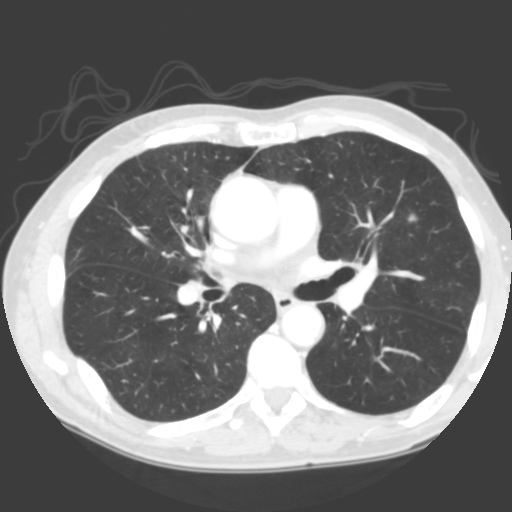
Slice 182/335 of a chest CT, counting up from the lowest; image width 319 mm, slice thickness 2.00 mm. Pulmonary nodule at left=405, top=211, right=419, bottom=223 (box = the union of the readers' outlines on this slice), outlined by three of the four readers; median longest diameter on this slice 7.3 mm (readers' outlines 7.0–8.5 mm). Ratings, median across the readers with their spread, for the whole nodule: median texture 4/5 (readers ranged 4/5 to 5/5 (solid)); median margin 3/5 (readers ranged 2/5 to 4/5); median sphericity 3/5 (ovoid) (readers ranged 3/5 (ovoid) to 4/5); calcification absent from all three readers; internal structure soft tissue, all three readers agreeing; subtlety 3/5 at the median of three readers, spread 3–5; median malignancy likelihood 3/5 (readers ranged 2–4). Scale key (1–5): texture non-solid→solid, margin indistinct→circumscribed, sphericity linear→round, subtlety extremely subtle→obvious, malignancy likelihood highly unlikely→highly suspicious of cancer. Box edges are in pixels from the top-left corner of the image.
Tube voltage 120 kVp; convolution kernel B.